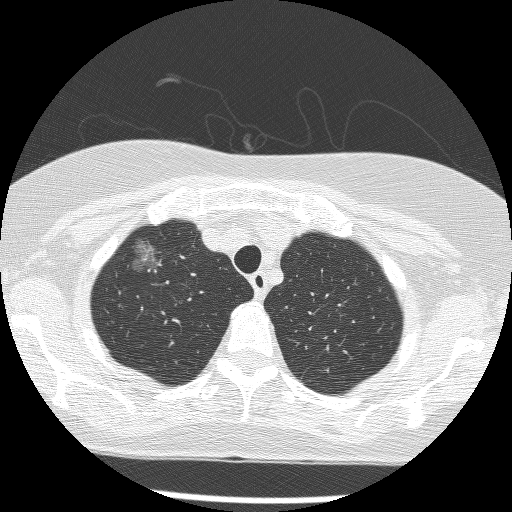
Axial chest CT slice 205 of 241 (counted from the lowest slice); tube voltage 120 kVp, convolution kernel BONE; slices 1.25 mm thick, image width 300 mm.
Pulmonary nodule at left=131, top=237, right=163, bottom=274 (box = the union of the readers' outlines on this slice), outlined by all four readers; the four outlines give a longest diameter on this slice between 20.2 and 24.2 mm. Ratings across the readers, for the whole nodule: texture from 1/5 (non-solid) to 2/5 across the four readers; margin from 2/5 to 3/5 across the four readers; sphericity from 2/5 to 4/5 across the four readers; calcification absent, all four readers agreeing; internal structure soft tissue, all four readers agreeing; subtlety 4–5/5 (the readers disagree); malignancy likelihood rated between 3 and 5 out of 5 by the four readers. Scale key (1–5): texture non-solid→solid, margin indistinct→circumscribed, sphericity linear→round, subtlety extremely subtle→obvious, malignancy likelihood highly unlikely→highly suspicious of cancer. Box edges are in pixels from the top-left corner of the image.